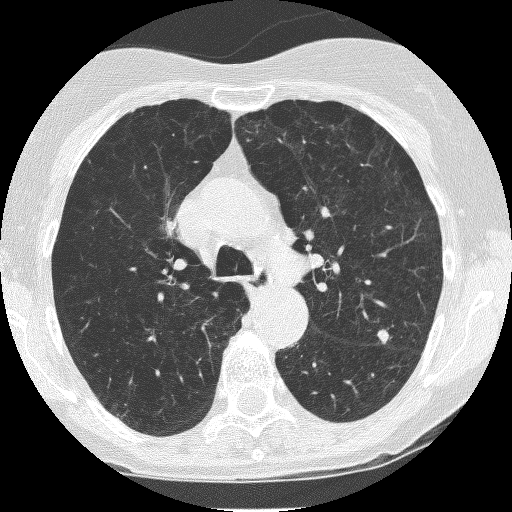
Axial chest CT slice 160 of 235 (counted from the lowest slice); tube voltage 120 kVp, convolution kernel BONE; slices 1.25 mm thick, image width 275 mm.
Pulmonary nodule, outlined by all four readers. Box on this slice left=377, top=329, right=389, bottom=344, the union of the readers' outlines on this slice; median longest diameter on this slice 8.0 mm (readers' outlines 7.7–8.4 mm). Ratings, median across the readers with their spread, for the whole nodule: texture 5/5 (solid) at the median of four readers, spread 4/5 to 5/5 (solid); median margin 4/5 (readers ranged 3/5 to 5/5 (circumscribed)); median sphericity 4/5 (readers ranged 3/5 (ovoid) to 4/5); calcification absent, all four readers agreeing; internal structure soft tissue from all four readers; subtlety 4.5/5 at the median of four readers, spread 4–5; median malignancy likelihood 3/5 (readers ranged 2–4). Scale key (1–5): texture non-solid→solid, margin indistinct→circumscribed, sphericity linear→round, subtlety extremely subtle→obvious, malignancy likelihood highly unlikely→highly suspicious of cancer. Box edges are in pixels from the top-left corner of the image.